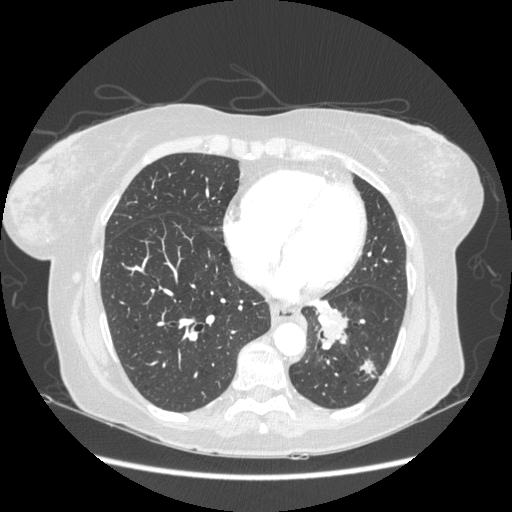
Slice 87/230 of a chest CT, counting up from the lowest; image width 380 mm, slice thickness 1.25 mm. Pulmonary nodule, outlined by all four readers. Box on this slice left=359, top=359, right=377, bottom=379, the union of the readers' outlines on this slice; median longest diameter on this slice 12.7 mm (readers' outlines 11.5–16.3 mm). Median ratings and the readers' spread, for the whole nodule: texture 5/5 (solid) from all four readers; margin 4/5 at the median of four readers, spread 3/5 to 5/5 (circumscribed); sphericity 3/5 (ovoid) at the median of four readers, spread 3/5 (ovoid) to 5/5 (round); calcification absent, all four readers agreeing; internal structure soft tissue from all four readers; subtlety 5/5 from all four readers; median malignancy likelihood 5/5 (readers ranged 3–5). Scale key (1–5): texture non-solid→solid, margin indistinct→circumscribed, sphericity linear→round, subtlety extremely subtle→obvious, malignancy likelihood highly unlikely→highly suspicious of cancer. Box edges are in pixels from the top-left corner of the image.
Tube voltage 120 kVp; convolution kernel STANDARD.